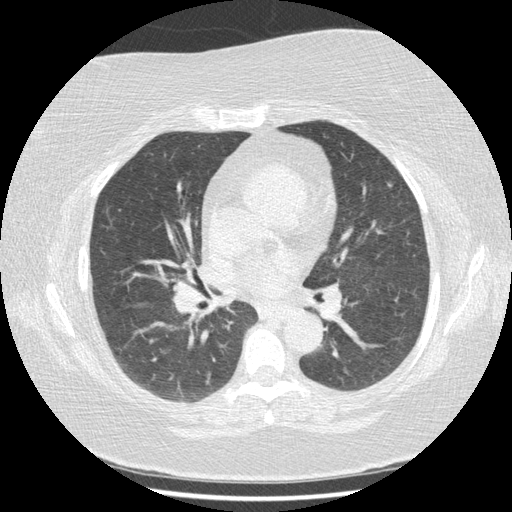
Chest CT, axial plane, 120 kVp, kernel STANDARD. Slice 235/417 from the bottom of the scan; thickness 1.25 mm; image width 360 mm.
Pulmonary nodule at left=386, top=180, right=394, bottom=189 (box = the union of the readers' outlines on this slice), outlined by three of the four readers; median longest diameter on this slice 6.0 mm (readers' outlines 5.4–6.3 mm). Median ratings and the readers' spread, for the whole nodule: median texture 5/5 (solid) (readers ranged 3/5 (part-solid) to 5/5 (solid)); margin 3/5 at the median of three readers, spread 2/5 to 4/5; sphericity 4/5 from all three readers; calcification absent, all three readers agreeing; internal structure soft tissue, all three readers agreeing; median subtlety 4/5 (readers ranged 4–5); malignancy likelihood 3/5 at the median of three readers, spread 2–3. Scale key (1–5): texture non-solid→solid, margin indistinct→circumscribed, sphericity linear→round, subtlety extremely subtle→obvious, malignancy likelihood highly unlikely→highly suspicious of cancer. Box edges are in pixels from the top-left corner of the image.